Axial slice 341 of 481 of a chest CT (slice 1 is the lowest), reconstructed with the STANDARD kernel at 120 kVp; 1.25 mm slice thickness and 360 mm image width.
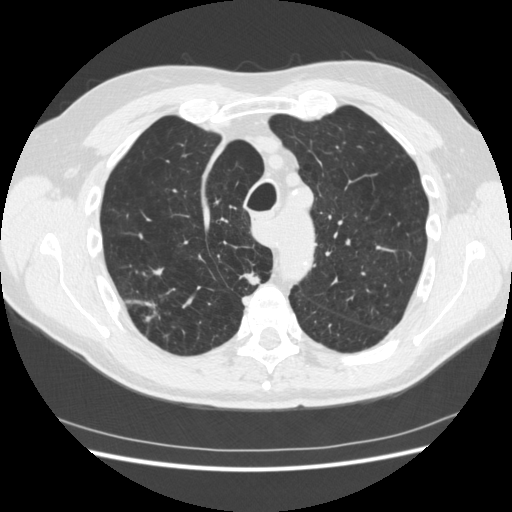
Two pulmonary nodules are outlined on this slice; from the image's left to its right: (1) Pulmonary nodule at left=125, top=298, right=162, bottom=324 (box = the union of the readers' outlines on this slice), outlined by all four readers, two of them on this slice; median longest diameter on this slice 27.1 mm (readers' outlines 26.2–28.0 mm). Median ratings and the readers' spread, for the whole nodule: texture 5/5 (solid) at the median of four readers, spread 4/5 to 5/5 (solid); margin 2.5/5 at the median of four readers, spread 1/5 (indistinct) to 4/5; sphericity 3.5/5 at the median of four readers, spread 2/5 to 5/5 (round); calcification absent, all four readers agreeing; internal structure soft tissue, all four readers agreeing; subtlety 5/5 from all four readers; median malignancy likelihood 5/5 (readers ranged 4–5). (2) Pulmonary nodule at left=241, top=270, right=261, bottom=286 (box = the union of the readers' outlines on this slice), outlined by three of the four readers; longest diameter on this slice 9.6–15.1 mm across the three outlines. The readers' ratings, as ranges where they differ, for the whole nodule: texture 5/5 (solid) from all three readers; margin from 1/5 (indistinct) to 4/5 across the three readers; sphericity from 2/5 to 3/5 (ovoid) across the three readers; calcification absent from all three readers; internal structure soft tissue, all three readers agreeing; subtlety from 4/5 to 5/5 across the three readers; malignancy likelihood rated between 3 and 5 out of 5 by the three readers. Scale key (1–5): texture non-solid→solid, margin indistinct→circumscribed, sphericity linear→round, subtlety extremely subtle→obvious, malignancy likelihood highly unlikely→highly suspicious of cancer. Box edges are in pixels from the top-left corner of the image.